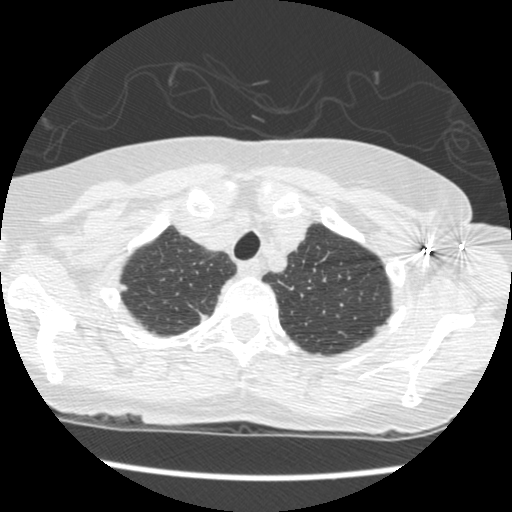
Axial slice 402 of 461 of a chest CT (slice 1 is the lowest), reconstructed with the STANDARD kernel at 120 kVp; 1.25 mm slice thickness and 300 mm image width.
Pulmonary nodule outlined by one of the four readers; box left=119, top=284, right=125, bottom=290 (that reader's outline on this slice); longest diameter on this slice 5.0 mm. Ratings by that reader, for the whole nodule: texture 5/5 (solid); margin 5/5 (circumscribed); sphericity 4/5; calcification absent; internal structure soft tissue; subtlety 5/5; malignancy likelihood 4/5. Scale key (1–5): texture non-solid→solid, margin indistinct→circumscribed, sphericity linear→round, subtlety extremely subtle→obvious, malignancy likelihood highly unlikely→highly suspicious of cancer. Box edges are in pixels from the top-left corner of the image.